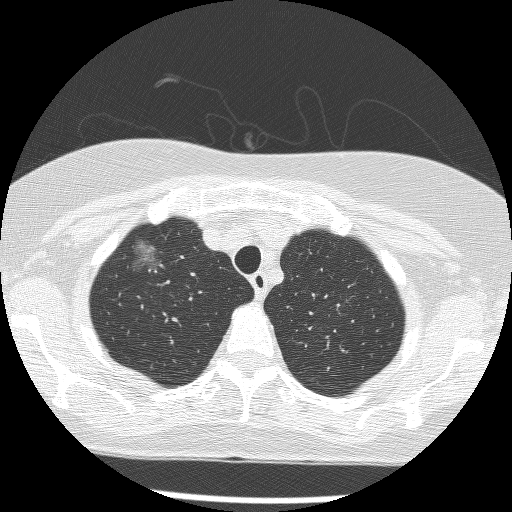
Axial slice 204 of 241 of a chest CT (slice 1 is the lowest), reconstructed with the BONE kernel at 120 kVp; 1.25 mm slice thickness and 300 mm image width.
Pulmonary nodule outlined by all four readers; box left=130, top=238, right=165, bottom=274 (the union of the readers' outlines on this slice); median longest diameter on this slice 21.5 mm (readers' outlines 20.9–24.4 mm). Median ratings and the readers' spread, for the whole nodule: texture 1.5/5 at the median of four readers, spread 1/5 (non-solid) to 2/5; median margin 2/5 (readers ranged 2/5 to 3/5); median sphericity 3/5 (ovoid) (readers ranged 2/5 to 4/5); calcification absent from all four readers; internal structure soft tissue from all four readers; median subtlety 4.5/5 (readers ranged 4–5); median malignancy likelihood 5/5 (readers ranged 3–5). Scale key (1–5): texture non-solid→solid, margin indistinct→circumscribed, sphericity linear→round, subtlety extremely subtle→obvious, malignancy likelihood highly unlikely→highly suspicious of cancer. Box edges are in pixels from the top-left corner of the image.